Chest CT, axial plane, 120 kVp, kernel D. Slice 143/300 from the bottom of the scan; thickness 2.00 mm; image width 347 mm.
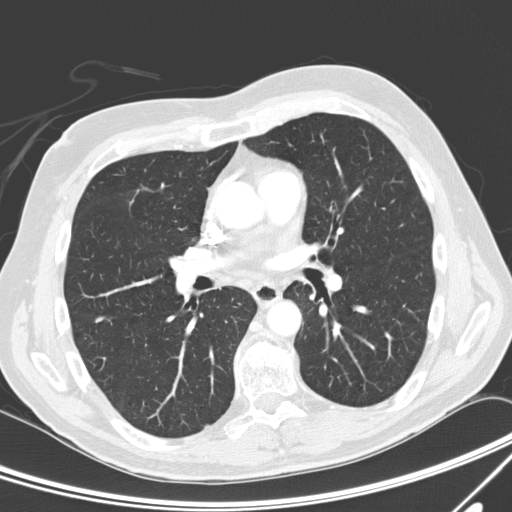
Pulmonary nodule outlined by one of the four readers; box left=94, top=315, right=104, bottom=323 (that reader's outline on this slice); longest diameter on this slice 7.9 mm. Ratings by that reader, for the whole nodule: texture 5/5 (solid); margin 5/5 (circumscribed); sphericity 2/5; calcification absent; internal structure soft tissue; subtlety 4/5; malignancy likelihood 2/5. Scale key (1–5): texture non-solid→solid, margin indistinct→circumscribed, sphericity linear→round, subtlety extremely subtle→obvious, malignancy likelihood highly unlikely→highly suspicious of cancer. Box edges are in pixels from the top-left corner of the image.